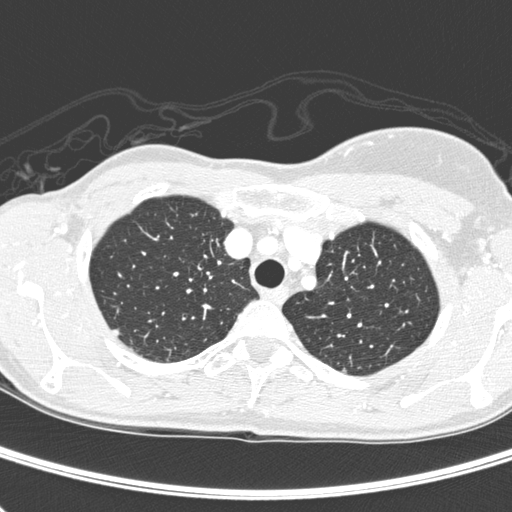
Chest CT, axial plane, 120 kVp, kernel D. Slice 230/280 from the bottom of the scan; thickness 1.00 mm; image width 296 mm.
Two pulmonary nodules on this slice, listed from the image's left to its right. (1) Pulmonary nodule outlined by all four readers; box left=111, top=329, right=119, bottom=337 (the union of the readers' outlines on this slice); longest diameter on this slice 4.4–5.2 mm across the four outlines. Ratings across the readers, for the whole nodule: texture 5/5 (solid), all four readers agreeing; margin from 3/5 to 5/5 (circumscribed) across the four readers; sphericity from 3/5 (ovoid) to 5/5 (round) across the four readers; calcification absent from all four readers; internal structure soft tissue from all four readers; subtlety 3–5/5 (the readers disagree); malignancy likelihood 2–3/5 (the readers disagree). (2) Pulmonary nodule, outlined by one of the four readers. Box on this slice left=342, top=367, right=348, bottom=373, that reader's outline on this slice; longest diameter on this slice 4.2 mm. That reader's ratings, for the whole nodule: texture 5/5 (solid); margin 5/5 (circumscribed); sphericity 4/5; calcification absent; internal structure soft tissue; subtlety 5/5; malignancy likelihood 3/5. Scale key (1–5): texture non-solid→solid, margin indistinct→circumscribed, sphericity linear→round, subtlety extremely subtle→obvious, malignancy likelihood highly unlikely→highly suspicious of cancer. Box edges are in pixels from the top-left corner of the image.